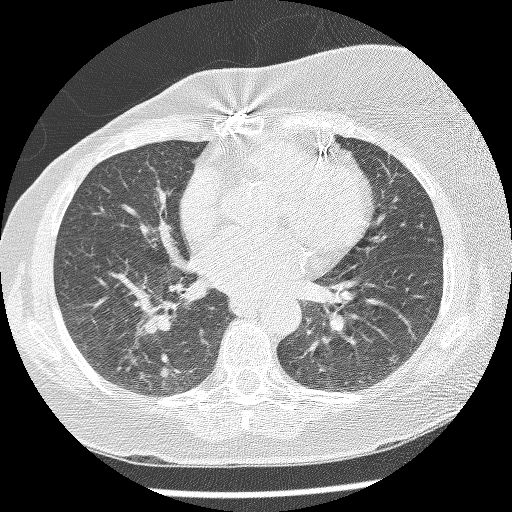
Axial chest CT slice 118 of 220 (counted from the lowest slice); 1.25 mm thick, image width 306 mm. Pulmonary nodule at left=159, top=366, right=170, bottom=377 (box = the union of the readers' outlines on this slice), outlined by three of the four readers; median longest diameter on this slice 6.1 mm (readers' outlines 5.3–7.7 mm). Median ratings and the readers' spread, for the whole nodule: median texture 5/5 (solid) (readers ranged 3/5 (part-solid) to 5/5 (solid)); median margin 4/5 (readers ranged 2/5 to 4/5); median sphericity 3/5 (ovoid) (readers ranged 3/5 (ovoid) to 4/5); calcification absent, all three readers agreeing; internal structure soft tissue from all three readers; subtlety 3/5 at the median of three readers, spread 1–4; median malignancy likelihood 3/5 (readers ranged 3–4). Scale key (1–5): texture non-solid→solid, margin indistinct→circumscribed, sphericity linear→round, subtlety extremely subtle→obvious, malignancy likelihood highly unlikely→highly suspicious of cancer. Box edges are in pixels from the top-left corner of the image.
Tube voltage 120 kVp; convolution kernel BONE.